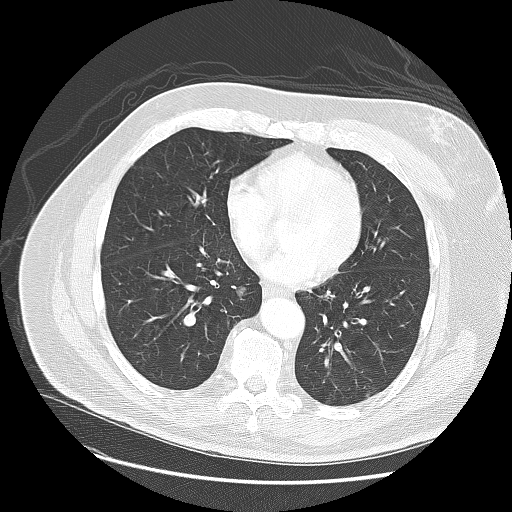
Axial slice 64 of 140 of a chest CT (slice 1 is the lowest), reconstructed with the LUNG kernel at 120 kVp; 2.50 mm slice thickness and 400 mm image width.
Two pulmonary nodules on this slice, listed from the image's left to its right. (1) Pulmonary nodule at left=236, top=286, right=246, bottom=298 (box = the union of the readers' outlines on this slice), outlined by all four readers, three of them on this slice; the three outlines give a longest diameter on this slice between 9.1 and 10.2 mm. The readers' ratings, as ranges where they differ, for the whole nodule: texture from 4/5 to 5/5 (solid) across the four readers; margin 5/5 (circumscribed), all four readers agreeing; sphericity from 4/5 to 5/5 (round) across the four readers; calcification absent from all four readers; internal structure soft tissue from all four readers; subtlety from 3/5 to 4/5 across the four readers; malignancy likelihood from 2/5 to 4/5 across the four readers. (2) Pulmonary nodule at left=365, top=393, right=370, bottom=398 (box = the one reader's outline on this slice), outlined by all four readers, one of them on this slice; longest diameter on this slice 4.4 mm. Ratings, median across the readers with their spread, for the whole nodule: texture 5/5 (solid) from all four readers; margin 5/5 (circumscribed), all four readers agreeing; median sphericity 4/5 (readers ranged 3/5 (ovoid) to 5/5 (round)); calcification absent, all four readers agreeing; internal structure soft tissue, all four readers agreeing; subtlety 3.5/5 at the median of four readers, spread 3–5; malignancy likelihood 3/5 at the median of four readers, spread 2–4. Scale key (1–5): texture non-solid→solid, margin indistinct→circumscribed, sphericity linear→round, subtlety extremely subtle→obvious, malignancy likelihood highly unlikely→highly suspicious of cancer. Box edges are in pixels from the top-left corner of the image.